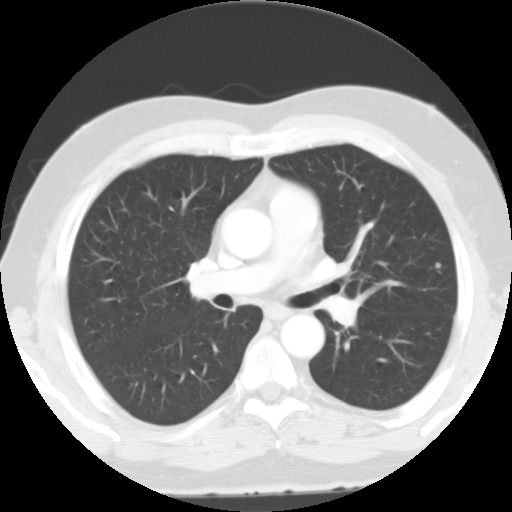
Chest CT, axial plane, 135 kVp, kernel FC01. Slice 66/116 from the bottom of the scan; thickness 3.00 mm; image width 354 mm.
Pulmonary nodule outlined by two of the four readers; box left=435, top=262, right=441, bottom=269 (the union of the readers' outlines on this slice); the two outlines give a longest diameter on this slice between 4.6 and 5.0 mm. Ratings across the readers, for the whole nodule: texture 5/5 (solid) from both readers; margin from 4/5 to 5/5 (circumscribed) across the two readers; sphericity from 3/5 (ovoid) to 5/5 (round) across the two readers; calcification absent, both readers agreeing; internal structure soft tissue, both readers agreeing; subtlety rated between 2 and 5 out of 5 by the two readers; malignancy likelihood 1–3/5 (the readers disagree). Scale key (1–5): texture non-solid→solid, margin indistinct→circumscribed, sphericity linear→round, subtlety extremely subtle→obvious, malignancy likelihood highly unlikely→highly suspicious of cancer. Box edges are in pixels from the top-left corner of the image.